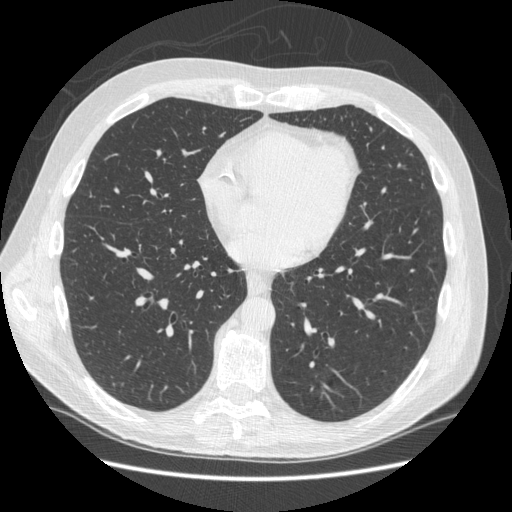
One axial slice (198 of 493, counting up from the lowest) of a chest CT acquired at 120 kVp with the STANDARD kernel; the image is 380 mm wide and the slice is 1.25 mm thick.
None of the four readers outlined a nodule of 3 mm or more on this slice.